Axial chest CT slice 57 of 117 (counted from the lowest slice); tube voltage 130 kVp, convolution kernel B31s; slices 3.00 mm thick, image width 290 mm.
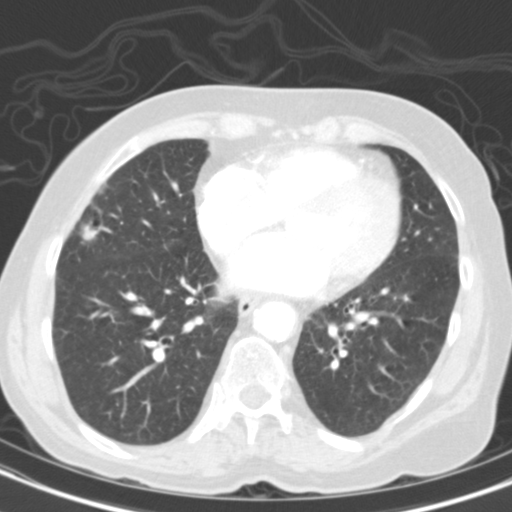
Pulmonary nodule outlined by all four readers; box left=81, top=207, right=102, bottom=241 (the union of the readers' outlines on this slice); longest diameter on this slice 15.9 mm on average over the four outlines (11.2–21.5 mm). Ratings, by the readers' most common answer with dissent counted, for the whole nodule: texture 5/5 (solid) by two of four readers; the rest gave 3/5 (part-solid) (one), 4/5 (one); margin 5/5 (circumscribed) by two of four readers; the rest gave 3/5 (one), 4/5 (one); sphericity 3/5 (ovoid) by two of four readers; the rest gave 4/5 (one), 5/5 (round) (one); calcification absent from all four readers; internal structure soft tissue from all four readers; subtlety 5/5 from all four readers; most readers (three of four) put malignancy likelihood at 5/5, others 4/5 (one). Scale key (1–5): texture non-solid→solid, margin indistinct→circumscribed, sphericity linear→round, subtlety extremely subtle→obvious, malignancy likelihood highly unlikely→highly suspicious of cancer. Box edges are in pixels from the top-left corner of the image.